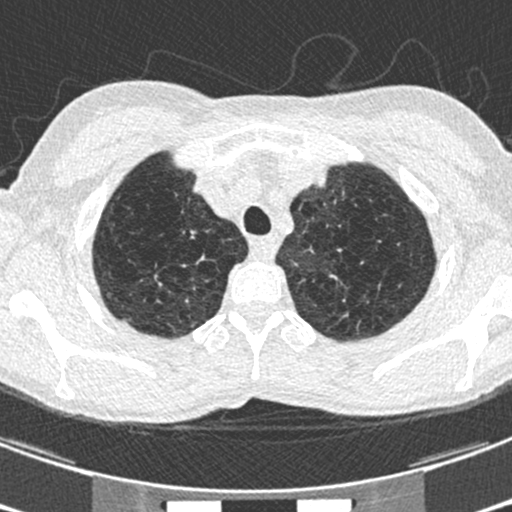
Axial slice 549 of 633 of a chest CT (slice 1 is the lowest), reconstructed with the B30f kernel at 120 kVp; 0.60 mm slice thickness and 277 mm image width.
Pulmonary nodule, outlined by one of the four readers. Box on this slice left=106, top=292, right=113, bottom=299, that reader's outline on this slice; longest diameter on this slice 4.4 mm. Ratings by that reader, for the whole nodule: texture 3/5 (part-solid); margin 1/5 (indistinct); sphericity 4/5; calcification absent; internal structure soft tissue; subtlety 4/5; malignancy likelihood 3/5. Scale key (1–5): texture non-solid→solid, margin indistinct→circumscribed, sphericity linear→round, subtlety extremely subtle→obvious, malignancy likelihood highly unlikely→highly suspicious of cancer. Box edges are in pixels from the top-left corner of the image.